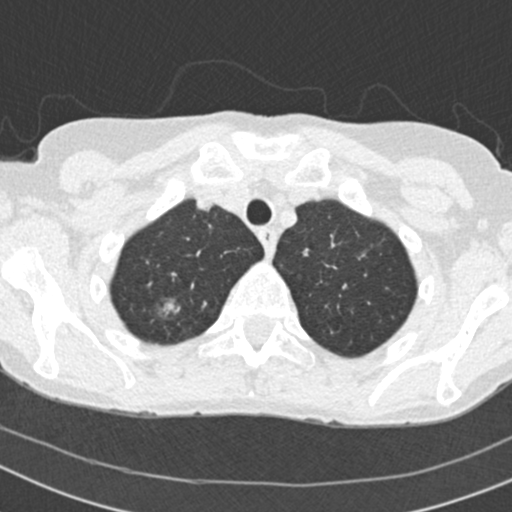
Axial slice 171 of 202 of a chest CT (slice 1 is the lowest), reconstructed with the B30f kernel at 120 kVp; 2.00 mm slice thickness and 290 mm image width.
Pulmonary nodule, outlined by all four readers. Box on this slice left=157, top=298, right=181, bottom=318, the union of the readers' outlines on this slice; longest diameter on this slice 7.3–14.7 mm across the four outlines. The readers' ratings, as ranges where they differ, for the whole nodule: texture from 3/5 (part-solid) to 5/5 (solid) across the four readers; margin from 1/5 (indistinct) to 3/5 across the four readers; sphericity from 3/5 (ovoid) to 4/5 across the four readers; calcification absent, all four readers agreeing; internal structure soft tissue, all four readers agreeing; subtlety rated between 3 and 4 out of 5 by the four readers; malignancy likelihood 3–5/5 (the readers disagree). Scale key (1–5): texture non-solid→solid, margin indistinct→circumscribed, sphericity linear→round, subtlety extremely subtle→obvious, malignancy likelihood highly unlikely→highly suspicious of cancer. Box edges are in pixels from the top-left corner of the image.